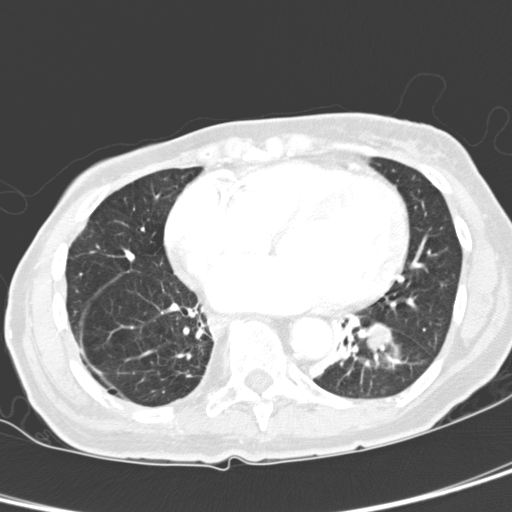
This is axial slice 140 of 321 (slice 1 is the lowest) of a chest CT; the image is 285 mm wide and the slice is 2.00 mm thick. Pulmonary nodule, outlined by all four readers. Box on this slice left=366, top=322, right=393, bottom=353, the union of the readers' outlines on this slice; the four outlines give a longest diameter on this slice between 14.7 and 17.7 mm. The readers' ratings, as ranges where they differ, for the whole nodule: texture from 4/5 to 5/5 (solid) across the four readers; margin from 3/5 to 5/5 (circumscribed) across the four readers; sphericity from 4/5 to 5/5 (round) across the four readers; calcification absent, all four readers agreeing; internal structure soft tissue from all four readers; subtlety 4–5/5 (the readers disagree); malignancy likelihood rated between 2 and 5 out of 5 by the four readers. Scale key (1–5): texture non-solid→solid, margin indistinct→circumscribed, sphericity linear→round, subtlety extremely subtle→obvious, malignancy likelihood highly unlikely→highly suspicious of cancer. Box edges are in pixels from the top-left corner of the image.
Tube voltage 120 kVp; convolution kernel D.